Axial chest CT slice 181 of 266 (counted from the lowest slice); tube voltage 120 kVp, convolution kernel D; slices 1.00 mm thick, image width 342 mm.
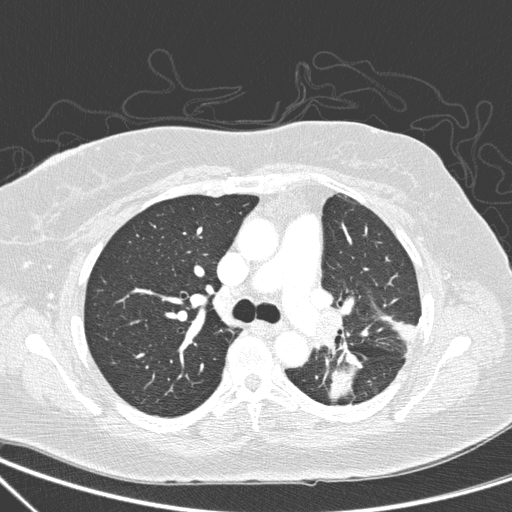
Pulmonary nodule, outlined by one of the four readers. Box on this slice left=346, top=352, right=356, bottom=363, that reader's outline on this slice; longest diameter on this slice 9.9 mm. That reader's ratings, for the whole nodule: texture 5/5 (solid); margin 3/5; sphericity 2/5; calcification absent; internal structure soft tissue; subtlety 3/5; malignancy likelihood 4/5. Scale key (1–5): texture non-solid→solid, margin indistinct→circumscribed, sphericity linear→round, subtlety extremely subtle→obvious, malignancy likelihood highly unlikely→highly suspicious of cancer. Box edges are in pixels from the top-left corner of the image.